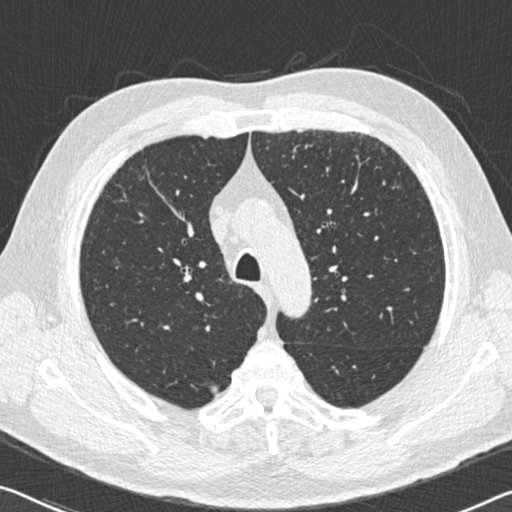
Axial chest CT slice 418 of 536 (counted from the lowest slice); 0.75 mm thick, image width 336 mm. Pulmonary nodule outlined by three of the four readers; box left=382, top=179, right=387, bottom=186 (the union of the readers' outlines on this slice); longest diameter on this slice 3.7 mm on average over the three outlines (2.9–5.3 mm). The readers' prevailing ratings and who disagreed, for the whole nodule: texture 5/5 (solid) from all three readers; margin 5/5 (circumscribed) by two of three readers; the rest gave 4/5 (one); sphericity 2/5 by two of three readers; the rest gave 3/5 (ovoid) (one); calcification absent by two of three readers, non-central calcification (one); internal structure soft tissue from all three readers; subtlety split among the readers: 2/5 (one), 3/5 (one), 5/5 (one); most readers (two of three) put malignancy likelihood at 2/5, others 3/5 (one). Scale key (1–5): texture non-solid→solid, margin indistinct→circumscribed, sphericity linear→round, subtlety extremely subtle→obvious, malignancy likelihood highly unlikely→highly suspicious of cancer. Box edges are in pixels from the top-left corner of the image.
Scan settings: 120 kVp, B30f reconstruction kernel.